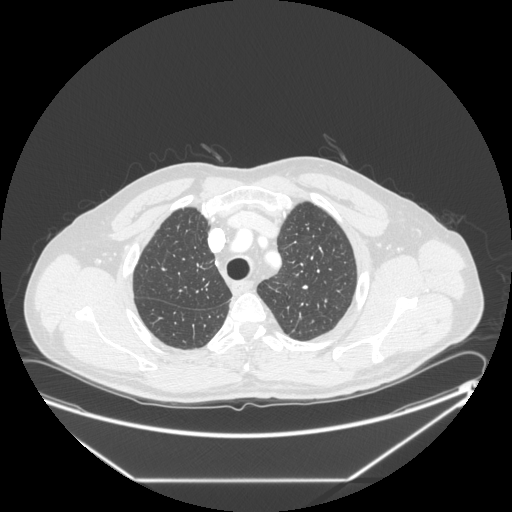
One axial slice (208 of 277, counting up from the lowest) of a chest CT acquired at 120 kVp with the STANDARD kernel; the image is 450 mm wide and the slice is 1.25 mm thick.
Pulmonary nodule outlined by all four readers, one of them on this slice; box left=298, top=316, right=302, bottom=321 (the one reader's outline on this slice); longest diameter on this slice 4.5 mm. The readers' ratings, as ranges where they differ, for the whole nodule: texture 5/5 (solid), all four readers agreeing; margin from 4/5 to 5/5 (circumscribed) across the four readers; sphericity from 3/5 (ovoid) to 4/5 across the four readers; calcification absent from all four readers; internal structure soft tissue, all four readers agreeing; subtlety from 2/5 to 5/5 across the four readers; malignancy likelihood rated between 2 and 4 out of 5 by the four readers. Scale key (1–5): texture non-solid→solid, margin indistinct→circumscribed, sphericity linear→round, subtlety extremely subtle→obvious, malignancy likelihood highly unlikely→highly suspicious of cancer. Box edges are in pixels from the top-left corner of the image.